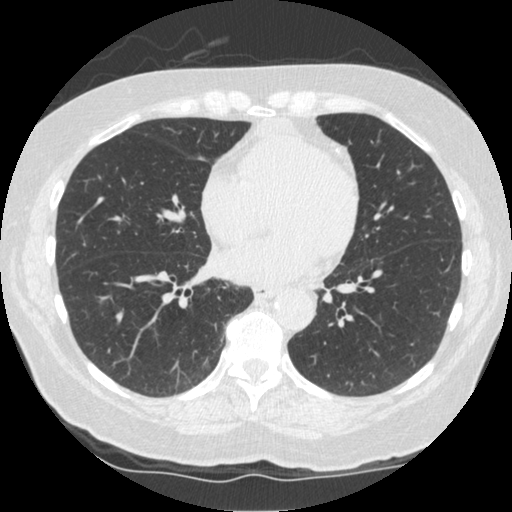
This is axial slice 204 of 519 (slice 1 is the lowest) of a chest CT; the image is 330 mm wide and the slice is 1.25 mm thick. Pulmonary nodule outlined by all four readers; box left=197, top=156, right=206, bottom=161 (the union of the readers' outlines on this slice); median longest diameter on this slice 5.6 mm (readers' outlines 4.9–6.6 mm). Median ratings and the readers' spread, for the whole nodule: texture 5/5 (solid), all four readers agreeing; margin 5/5 (circumscribed) at the median of four readers, spread 4/5 to 5/5 (circumscribed); sphericity 3/5 (ovoid), all four readers agreeing; calcification absent from all four readers; internal structure soft tissue from all four readers; median subtlety 5/5 (readers ranged 4–5); malignancy likelihood 3/5 at the median of four readers, spread 2–4. Scale key (1–5): texture non-solid→solid, margin indistinct→circumscribed, sphericity linear→round, subtlety extremely subtle→obvious, malignancy likelihood highly unlikely→highly suspicious of cancer. Box edges are in pixels from the top-left corner of the image.
Tube voltage 120 kVp; convolution kernel STANDARD.